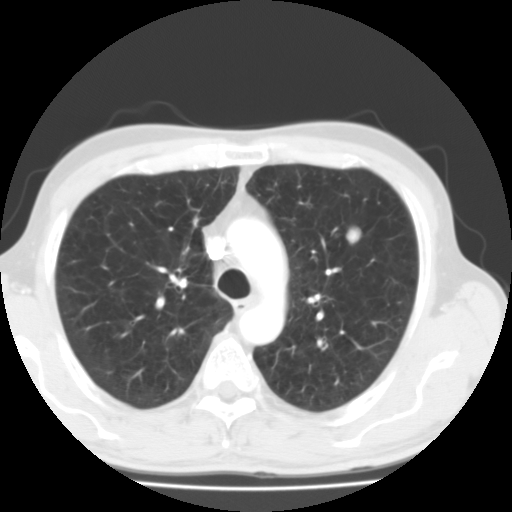
Chest CT, axial plane, 135 kVp, kernel FC01. Slice 84/119 from the bottom of the scan; thickness 3.00 mm; image width 328 mm.
Two pulmonary nodules on this slice, listed from the image's left to its right. (1) Pulmonary nodule, outlined by all four readers, three of them on this slice. Box on this slice left=193, top=216, right=198, bottom=227, the union of the readers' outlines on this slice; longest diameter on this slice 2.9–7.2 mm across the three outlines. Ratings across the readers, for the whole nodule: texture 5/5 (solid), all four readers agreeing; margin from 4/5 to 5/5 (circumscribed) across the four readers; sphericity 3/5 (ovoid), all four readers agreeing; calcification: absent (three), solid calcification (one); internal structure soft tissue from all four readers; subtlety from 2/5 to 4/5 across the four readers; malignancy likelihood from 1/5 to 3/5 across the four readers. (2) Pulmonary nodule at left=344, top=224, right=363, bottom=246 (box = the union of the readers' outlines on this slice), outlined by all four readers; longest diameter on this slice 9.5–14.3 mm across the four outlines. Ratings across the readers, for the whole nodule: texture 5/5 (solid) from all four readers; margin from 4/5 to 5/5 (circumscribed) across the four readers; sphericity from 3/5 (ovoid) to 5/5 (round) across the four readers; calcification: absent (three), central calcification (one); internal structure soft tissue, all four readers agreeing; subtlety rated between 4 and 5 out of 5 by the four readers; malignancy likelihood 1–5/5 (the readers disagree). Scale key (1–5): texture non-solid→solid, margin indistinct→circumscribed, sphericity linear→round, subtlety extremely subtle→obvious, malignancy likelihood highly unlikely→highly suspicious of cancer. Box edges are in pixels from the top-left corner of the image.